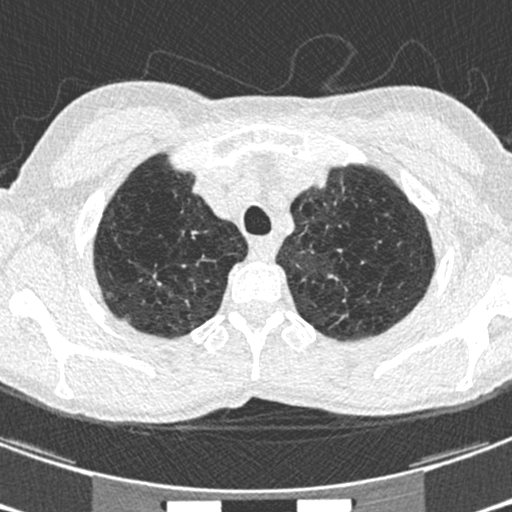
Axial chest CT slice 550 of 633 (counted from the lowest slice); 0.60 mm thick, image width 277 mm. Pulmonary nodule, outlined by one of the four readers. Box on this slice left=106, top=292, right=114, bottom=299, that reader's outline on this slice; longest diameter on this slice 4.8 mm. Ratings by that reader, for the whole nodule: texture 3/5 (part-solid); margin 1/5 (indistinct); sphericity 4/5; calcification absent; internal structure soft tissue; subtlety 4/5; malignancy likelihood 3/5. Scale key (1–5): texture non-solid→solid, margin indistinct→circumscribed, sphericity linear→round, subtlety extremely subtle→obvious, malignancy likelihood highly unlikely→highly suspicious of cancer. Box edges are in pixels from the top-left corner of the image.
Acquired at 120 kVp and reconstructed with the B30f kernel.